Axial chest CT slice 155 of 225 (counted from the lowest slice); tube voltage 120 kVp, convolution kernel STANDARD; slices 1.25 mm thick, image width 424 mm.
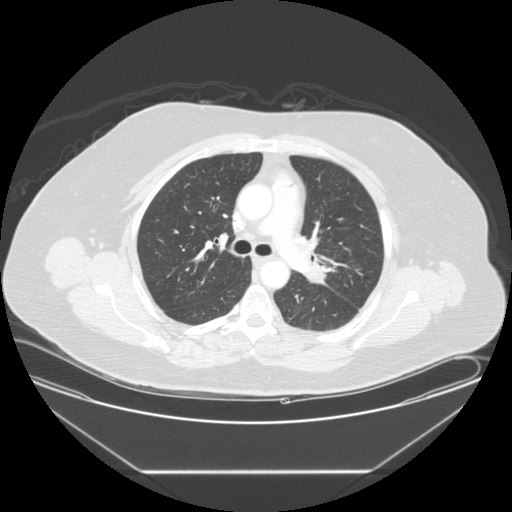
Pulmonary nodule outlined by one of the four readers; box left=305, top=264, right=325, bottom=283 (that reader's outline on this slice); longest diameter on this slice 18.2 mm. Ratings by that reader, for the whole nodule: texture 5/5 (solid); margin 2/5; sphericity 3/5 (ovoid); calcification absent; internal structure soft tissue; subtlety 5/5; malignancy likelihood 5/5. Scale key (1–5): texture non-solid→solid, margin indistinct→circumscribed, sphericity linear→round, subtlety extremely subtle→obvious, malignancy likelihood highly unlikely→highly suspicious of cancer. Box edges are in pixels from the top-left corner of the image.